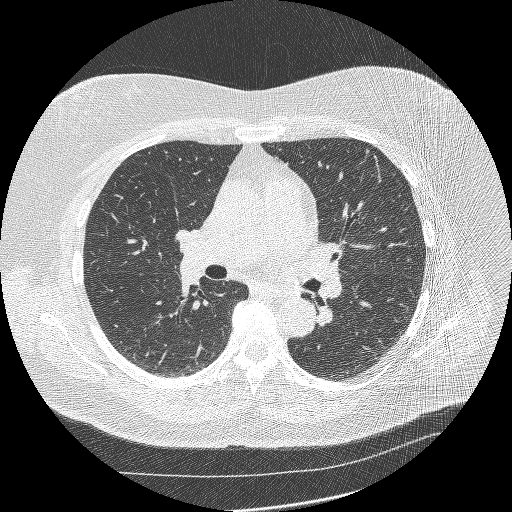
Chest CT, axial plane, 120 kVp, kernel BONE. Slice 137/231 from the bottom of the scan; thickness 1.25 mm; image width 360 mm.
Pulmonary nodule, outlined by all four readers, two of them on this slice. Box on this slice left=365, top=148, right=370, bottom=154, the union of the readers' outlines on this slice; median longest diameter on this slice 4.5 mm (readers' outlines 4.0–5.0 mm). Ratings, median across the readers with their spread, for the whole nodule: texture 5/5 (solid) at the median of four readers, spread 3/5 (part-solid) to 5/5 (solid); margin 3/5 at the median of four readers, spread 3/5 to 5/5 (circumscribed); sphericity 3.5/5 at the median of four readers, spread 2/5 to 4/5; calcification absent from all four readers; internal structure soft tissue, all four readers agreeing; subtlety 3/5 at the median of four readers, spread 2–5; median malignancy likelihood 3/5 (readers ranged 3–4). Scale key (1–5): texture non-solid→solid, margin indistinct→circumscribed, sphericity linear→round, subtlety extremely subtle→obvious, malignancy likelihood highly unlikely→highly suspicious of cancer. Box edges are in pixels from the top-left corner of the image.